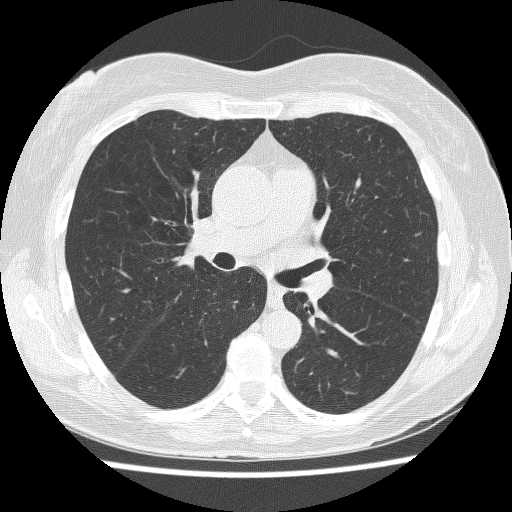
Axial chest CT slice 139 of 241 (counted from the lowest slice); 1.25 mm thick, image width 312 mm. None of the four readers outlined a nodule of 3 mm or more on this slice.
Scan settings: 120 kVp, BONE reconstruction kernel.